One axial slice (75 of 145, counting up from the lowest) of a chest CT acquired at 120 kVp with the STANDARD kernel; the image is 400 mm wide and the slice is 2.50 mm thick.
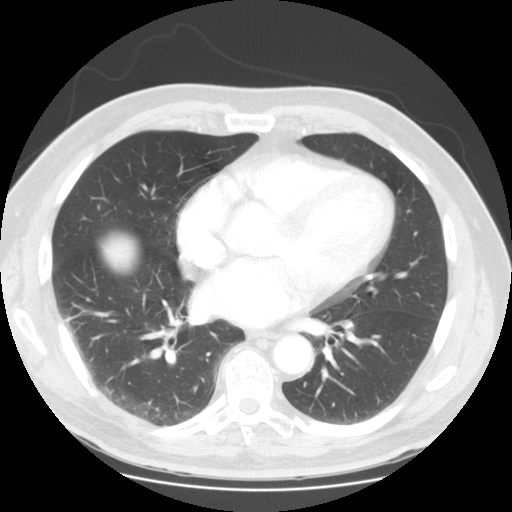
No nodule 3 mm or larger was outlined here by any reader.